Axial slice 206 of 350 of a chest CT (slice 1 is the lowest), reconstructed with the C kernel at 120 kVp; 1.50 mm slice thickness and 371 mm image width.
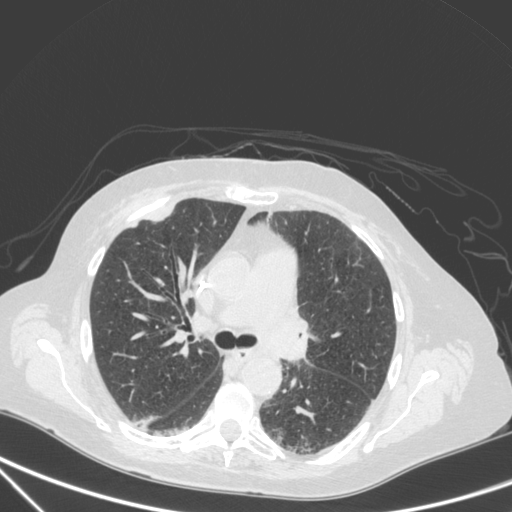
Pulmonary nodule, outlined by one of the four readers. Box on this slice left=152, top=208, right=173, bottom=222, that reader's outline on this slice; longest diameter on this slice 17.9 mm. That reader's ratings, for the whole nodule: texture 5/5 (solid); margin 4/5; sphericity 2/5; calcification absent; internal structure soft tissue; subtlety 5/5; malignancy likelihood 4/5. Scale key (1–5): texture non-solid→solid, margin indistinct→circumscribed, sphericity linear→round, subtlety extremely subtle→obvious, malignancy likelihood highly unlikely→highly suspicious of cancer. Box edges are in pixels from the top-left corner of the image.